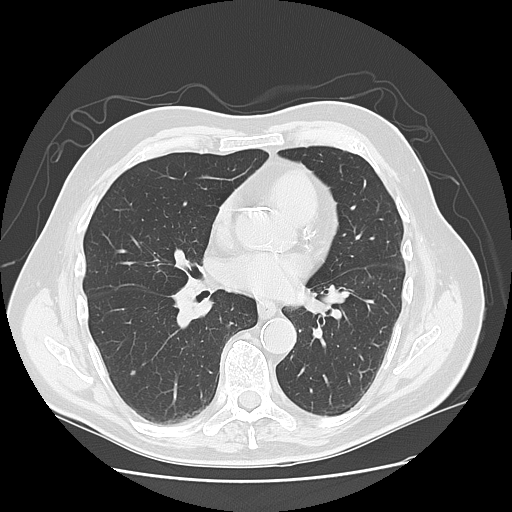
Axial slice 61 of 131 of a chest CT (slice 1 is the lowest), reconstructed with the LUNG kernel at 120 kVp; 2.50 mm slice thickness and 370 mm image width.
Pulmonary nodule, outlined by one of the four readers. Box on this slice left=130, top=370, right=136, bottom=375, that reader's outline on this slice; longest diameter on this slice 4.8 mm. Ratings by that reader, for the whole nodule: texture 5/5 (solid); margin 4/5; sphericity 4/5; calcification absent; internal structure soft tissue; subtlety 2/5; malignancy likelihood 2/5. Scale key (1–5): texture non-solid→solid, margin indistinct→circumscribed, sphericity linear→round, subtlety extremely subtle→obvious, malignancy likelihood highly unlikely→highly suspicious of cancer. Box edges are in pixels from the top-left corner of the image.